One axial slice (76 of 109, counting up from the lowest) of a chest CT acquired at 135 kVp with the FC01 kernel; the image is 344 mm wide and the slice is 3.00 mm thick.
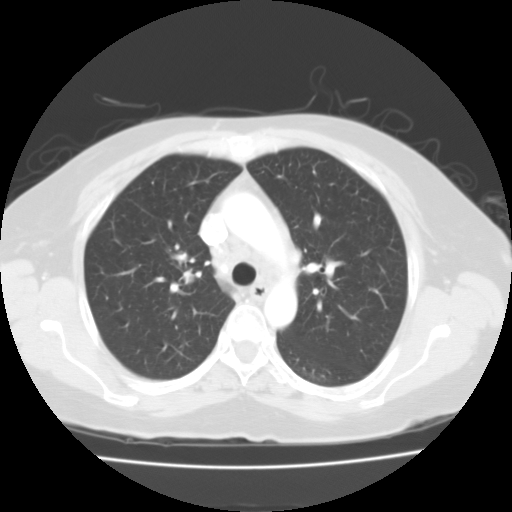
Pulmonary nodule, outlined by one of the four readers. Box on this slice left=184, top=274, right=193, bottom=284, that reader's outline on this slice; longest diameter on this slice 7.8 mm. Ratings by that reader, for the whole nodule: texture 5/5 (solid); margin 4/5; sphericity 3/5 (ovoid); calcification absent; internal structure soft tissue; subtlety 5/5; malignancy likelihood 3/5. Scale key (1–5): texture non-solid→solid, margin indistinct→circumscribed, sphericity linear→round, subtlety extremely subtle→obvious, malignancy likelihood highly unlikely→highly suspicious of cancer. Box edges are in pixels from the top-left corner of the image.